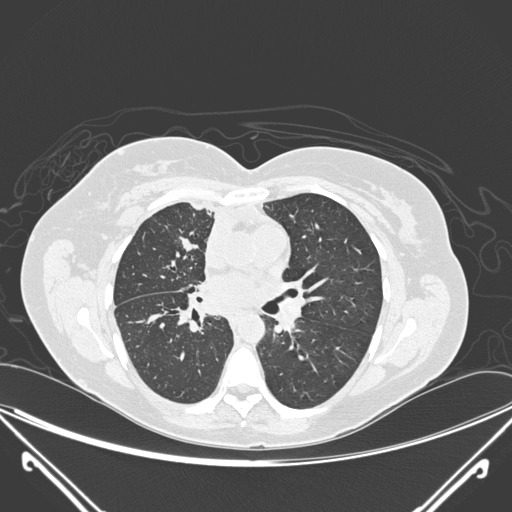
One axial slice (154 of 275, counting up from the lowest) of a chest CT acquired at 120 kVp with the D kernel; the image is 400 mm wide and the slice is 1.00 mm thick.
Pulmonary nodule, outlined by all four readers. Box on this slice left=179, top=235, right=198, bottom=252, the union of the readers' outlines on this slice; longest diameter on this slice 15.3 mm on average over the four outlines (12.6–18.0 mm). The readers' prevailing ratings and who disagreed, for the whole nodule: texture 5/5 (solid), all four readers agreeing; margin 4/5 by two of four readers; the rest gave 3/5 (one), 5/5 (circumscribed) (one); sphericity 2/5 by two of four readers; the rest gave 3/5 (ovoid) (one), 5/5 (round) (one); calcification absent by three of four readers, central calcification (one); internal structure soft tissue from all four readers; subtlety 5/5, all four readers agreeing; malignancy likelihood split among the readers: 1/5 (one), 3/5 (one), 4/5 (one), 5/5 (one). Scale key (1–5): texture non-solid→solid, margin indistinct→circumscribed, sphericity linear→round, subtlety extremely subtle→obvious, malignancy likelihood highly unlikely→highly suspicious of cancer. Box edges are in pixels from the top-left corner of the image.